Chest CT, axial plane, 120 kVp, kernel BONE. Slice 107/268 from the bottom of the scan; thickness 1.25 mm; image width 380 mm.
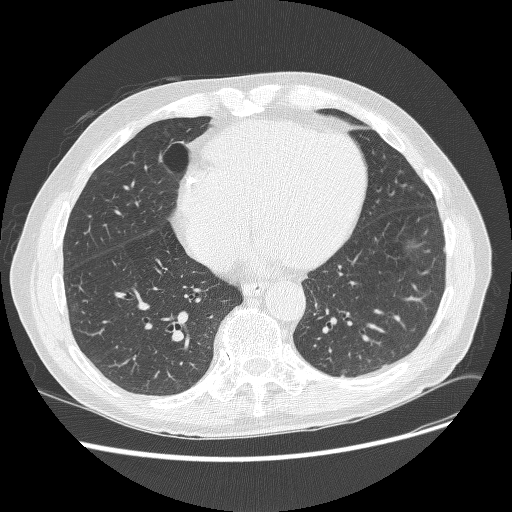
Pulmonary nodule outlined by two of the four readers; box left=442, top=247, right=446, bottom=253 (the union of the readers' outlines on this slice); the two outlines give a longest diameter on this slice between 4.7 and 5.0 mm. Ratings across the readers, for the whole nodule: texture from 4/5 to 5/5 (solid) across the two readers; margin from 2/5 to 5/5 (circumscribed) across the two readers; sphericity from 3/5 (ovoid) to 5/5 (round) across the two readers; calcification absent, both readers agreeing; internal structure soft tissue, both readers agreeing; subtlety 4/5, both readers agreeing; malignancy likelihood 3/5 from both readers. Scale key (1–5): texture non-solid→solid, margin indistinct→circumscribed, sphericity linear→round, subtlety extremely subtle→obvious, malignancy likelihood highly unlikely→highly suspicious of cancer. Box edges are in pixels from the top-left corner of the image.